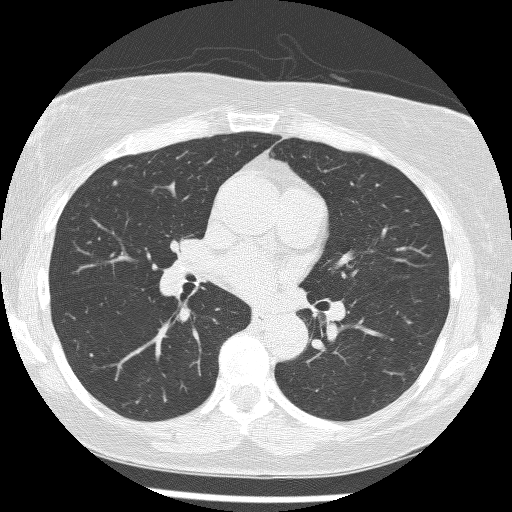
Slice 129/241 of a chest CT, counting up from the lowest; image width 300 mm, slice thickness 1.25 mm. Pulmonary nodule outlined by one of the four readers; box left=112, top=180, right=117, bottom=186 (that reader's outline on this slice); longest diameter on this slice 3.6 mm. That reader's ratings, for the whole nodule: texture 5/5 (solid); margin 5/5 (circumscribed); sphericity 5/5 (round); calcification absent; internal structure soft tissue; subtlety 4/5; malignancy likelihood 1/5. Scale key (1–5): texture non-solid→solid, margin indistinct→circumscribed, sphericity linear→round, subtlety extremely subtle→obvious, malignancy likelihood highly unlikely→highly suspicious of cancer. Box edges are in pixels from the top-left corner of the image.
Acquired at 120 kVp and reconstructed with the BONE kernel.